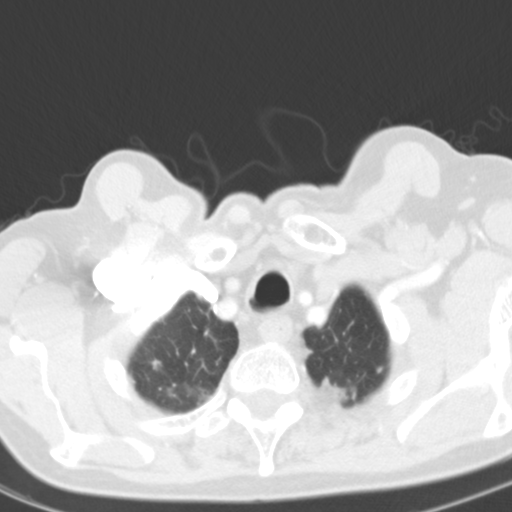
One axial slice (113 of 127, counting up from the lowest) of a chest CT acquired at 120 kVp with the B31f kernel; the image is 275 mm wide and the slice is 3.00 mm thick.
Pulmonary nodule, outlined by one of the four readers. Box on this slice left=152, top=360, right=161, bottom=369, that reader's outline on this slice; longest diameter on this slice 6.1 mm. That reader's ratings, for the whole nodule: texture 5/5 (solid); margin 3/5; sphericity 2/5; calcification absent; internal structure soft tissue; subtlety 4/5; malignancy likelihood 3/5. Scale key (1–5): texture non-solid→solid, margin indistinct→circumscribed, sphericity linear→round, subtlety extremely subtle→obvious, malignancy likelihood highly unlikely→highly suspicious of cancer. Box edges are in pixels from the top-left corner of the image.